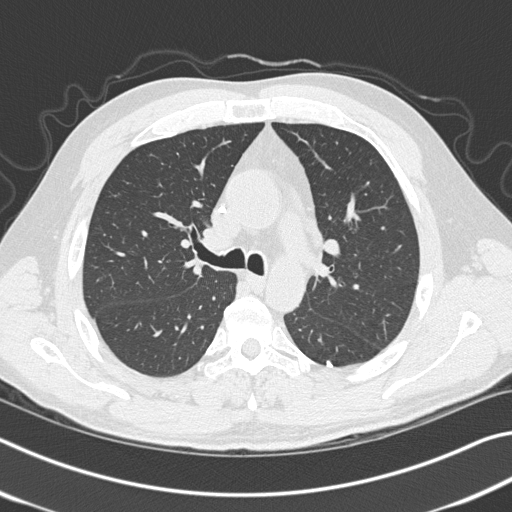
Axial chest CT slice 216 of 327 (counted from the lowest slice); tube voltage 120 kVp, convolution kernel B45f; slices 1.00 mm thick, image width 340 mm.
Pulmonary nodule, outlined by one of the four readers. Box on this slice left=325, top=360, right=333, bottom=367, that reader's outline on this slice; longest diameter on this slice 6.6 mm. Ratings by that reader, for the whole nodule: texture 5/5 (solid); margin 5/5 (circumscribed); sphericity 4/5; calcification absent; internal structure soft tissue; subtlety 3/5; malignancy likelihood 2/5. Scale key (1–5): texture non-solid→solid, margin indistinct→circumscribed, sphericity linear→round, subtlety extremely subtle→obvious, malignancy likelihood highly unlikely→highly suspicious of cancer. Box edges are in pixels from the top-left corner of the image.